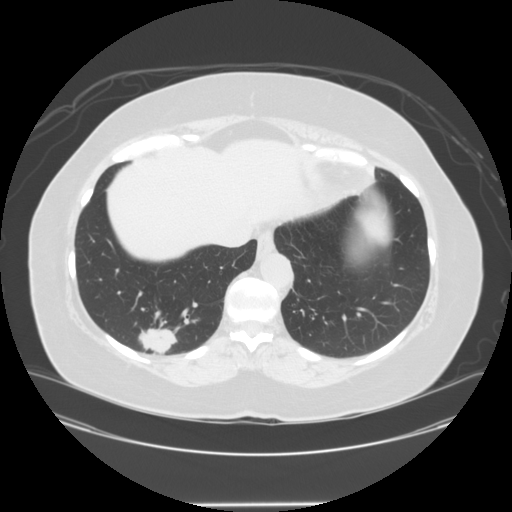
This is axial slice 55 of 150 (slice 1 is the lowest) of a chest CT; the image is 420 mm wide and the slice is 2.50 mm thick. Pulmonary nodule outlined by three of the four readers; box left=137, top=321, right=177, bottom=353 (the union of the readers' outlines on this slice); longest diameter on this slice 33.3–34.0 mm across the three outlines. The readers' ratings, as ranges where they differ, for the whole nodule: texture 5/5 (solid) from all three readers; margin from 2/5 to 4/5 across the three readers; sphericity from 3/5 (ovoid) to 5/5 (round) across the three readers; calcification absent, all three readers agreeing; internal structure soft tissue, all three readers agreeing; subtlety 5/5, all three readers agreeing; malignancy likelihood 5/5, all three readers agreeing. Scale key (1–5): texture non-solid→solid, margin indistinct→circumscribed, sphericity linear→round, subtlety extremely subtle→obvious, malignancy likelihood highly unlikely→highly suspicious of cancer. Box edges are in pixels from the top-left corner of the image.
Tube voltage 120 kVp; convolution kernel STANDARD.